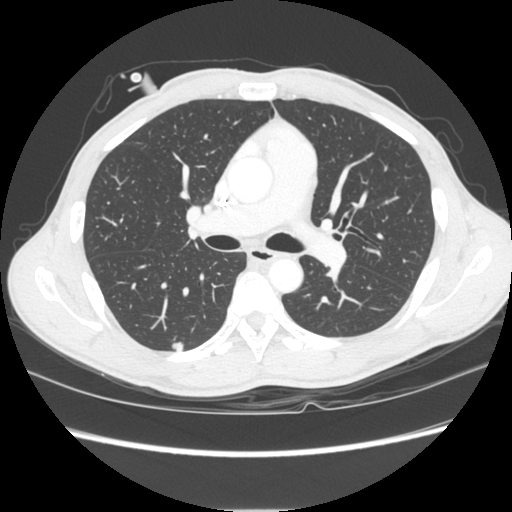
Chest CT, axial plane, 120 kVp, kernel STANDARD. Slice 156/261 from the bottom of the scan; thickness 1.25 mm; image width 350 mm.
Pulmonary nodule, outlined by all four readers. Box on this slice left=171, top=342, right=184, bottom=352, the union of the readers' outlines on this slice; median longest diameter on this slice 8.5 mm (readers' outlines 8.0–9.3 mm). Ratings, median across the readers with their spread, for the whole nodule: texture 5/5 (solid) from all four readers; median margin 5/5 (circumscribed) (readers ranged 4/5 to 5/5 (circumscribed)); sphericity 4/5 at the median of four readers, spread 3/5 (ovoid) to 5/5 (round); calcification absent from all four readers; internal structure soft tissue from all four readers; subtlety 4.5/5 at the median of four readers, spread 3–5; median malignancy likelihood 3.5/5 (readers ranged 2–5). Scale key (1–5): texture non-solid→solid, margin indistinct→circumscribed, sphericity linear→round, subtlety extremely subtle→obvious, malignancy likelihood highly unlikely→highly suspicious of cancer. Box edges are in pixels from the top-left corner of the image.